One axial slice (81 of 153, counting up from the lowest) of a chest CT acquired at 120 kVp with the B31f kernel; the image is 428 mm wide and the slice is 3.00 mm thick.
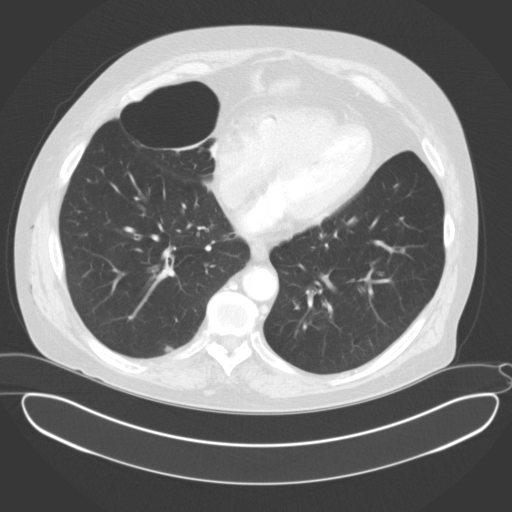
Pulmonary nodule, outlined by three of the four readers. Box on this slice left=164, top=345, right=174, bottom=354, the union of the readers' outlines on this slice; longest diameter on this slice 8.3 mm on average over the three outlines (7.9–8.6 mm). The readers' prevailing ratings and who disagreed, for the whole nodule: texture 4/5 by two of three readers; the rest gave 5/5 (solid) (one); margin 3/5 by two of three readers; the rest gave 4/5 (one); sphericity 3/5 (ovoid) by two of three readers; the rest gave 4/5 (one); calcification absent from all three readers; internal structure soft tissue from all three readers; subtlety split among the readers: 3/5 (one), 4/5 (one), 5/5 (one); malignancy likelihood split among the readers: 1/5 (one), 3/5 (one), 4/5 (one). Scale key (1–5): texture non-solid→solid, margin indistinct→circumscribed, sphericity linear→round, subtlety extremely subtle→obvious, malignancy likelihood highly unlikely→highly suspicious of cancer. Box edges are in pixels from the top-left corner of the image.